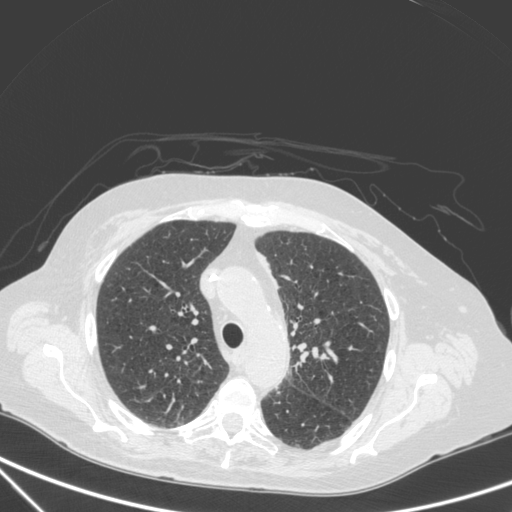
Chest CT, axial plane, 120 kVp, kernel C. Slice 235/350 from the bottom of the scan; thickness 1.50 mm; image width 371 mm.
Pulmonary nodule, outlined by all four readers. Box on this slice left=320, top=353, right=329, bottom=360, the union of the readers' outlines on this slice; median longest diameter on this slice 5.8 mm (readers' outlines 4.6–6.1 mm). Median ratings and the readers' spread, for the whole nodule: texture 5/5 (solid), all four readers agreeing; margin 4/5 from all four readers; median sphericity 3/5 (ovoid) (readers ranged 3/5 (ovoid) to 4/5); calcification absent from all four readers; internal structure soft tissue, all four readers agreeing; median subtlety 5/5 (readers ranged 4–5); median malignancy likelihood 3.5/5 (readers ranged 2–5). Scale key (1–5): texture non-solid→solid, margin indistinct→circumscribed, sphericity linear→round, subtlety extremely subtle→obvious, malignancy likelihood highly unlikely→highly suspicious of cancer. Box edges are in pixels from the top-left corner of the image.